One axial slice (156 of 429, counting up from the lowest) of a chest CT acquired at 120 kVp with the STANDARD kernel; the image is 360 mm wide and the slice is 1.25 mm thick.
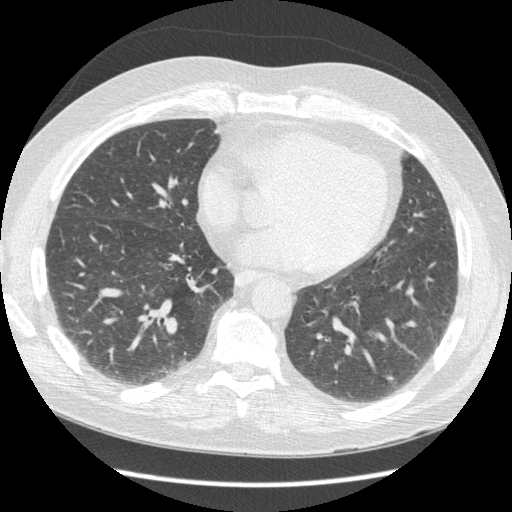
Pulmonary nodule, outlined by all four readers. Box on this slice left=381, top=374, right=393, bottom=381, the union of the readers' outlines on this slice; median longest diameter on this slice 4.6 mm (readers' outlines 3.8–9.1 mm). Ratings, median across the readers with their spread, for the whole nodule: texture 5/5 (solid) from all four readers; margin 4/5 at the median of four readers, spread 3/5 to 5/5 (circumscribed); median sphericity 4/5 (readers ranged 3/5 (ovoid) to 5/5 (round)); calcification absent from all four readers; internal structure soft tissue, all four readers agreeing; median subtlety 3.5/5 (readers ranged 3–5); malignancy likelihood 3/5 at the median of four readers, spread 2–4. Scale key (1–5): texture non-solid→solid, margin indistinct→circumscribed, sphericity linear→round, subtlety extremely subtle→obvious, malignancy likelihood highly unlikely→highly suspicious of cancer. Box edges are in pixels from the top-left corner of the image.